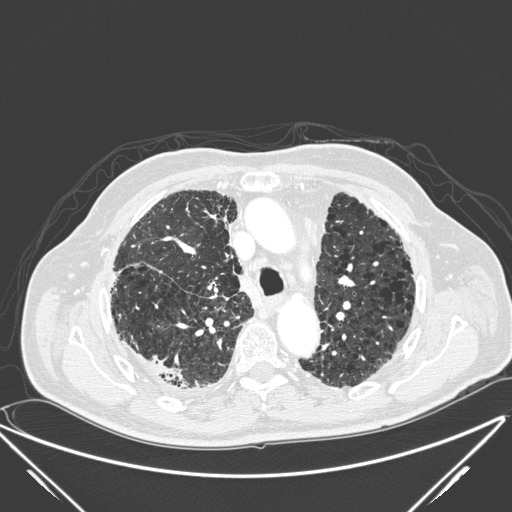
One axial slice (160 of 278, counting up from the lowest) of a chest CT acquired at 120 kVp with the D kernel; the image is 416 mm wide and the slice is 1.00 mm thick.
Pulmonary nodule, outlined by all four readers, two of them on this slice. Box on this slice left=149, top=356, right=185, bottom=383, the union of the readers' outlines on this slice; longest diameter on this slice 32.3 mm on average over the two outlines (30.5–34.0 mm). The readers' prevailing ratings and who disagreed, for the whole nodule: texture 5/5 (solid), all four readers agreeing; margin split among the readers: 1/5 (indistinct) (one), 2/5 (one), 3/5 (one), 5/5 (circumscribed) (one); most readers (three of four) put sphericity at 2/5, others 5/5 (round) (one); calcification absent from all four readers; internal structure soft tissue, all four readers agreeing; subtlety split among the readers: 4/5 (two), 5/5 (two); malignancy likelihood 5/5 by two of four readers; the rest gave 3/5 (one), 4/5 (one). Scale key (1–5): texture non-solid→solid, margin indistinct→circumscribed, sphericity linear→round, subtlety extremely subtle→obvious, malignancy likelihood highly unlikely→highly suspicious of cancer. Box edges are in pixels from the top-left corner of the image.